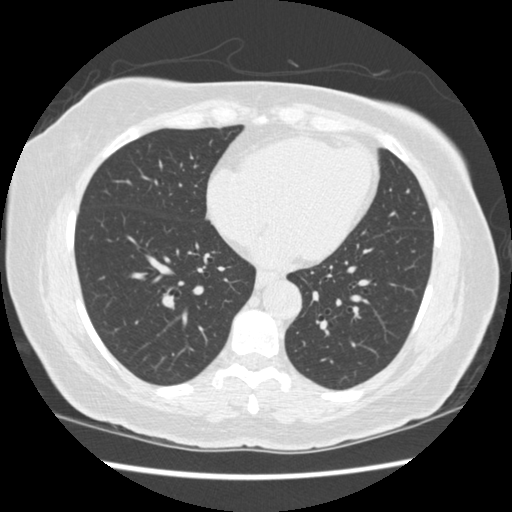
This is axial slice 174 of 445 (slice 1 is the lowest) of a chest CT; the image is 330 mm wide and the slice is 1.25 mm thick. None of the four readers outlined a nodule of 3 mm or more on this slice.
Tube voltage 120 kVp; convolution kernel STANDARD.